Chest CT, axial plane, 120 kVp, kernel B30f. Slice 102/183 from the bottom of the scan; thickness 2.00 mm; image width 340 mm.
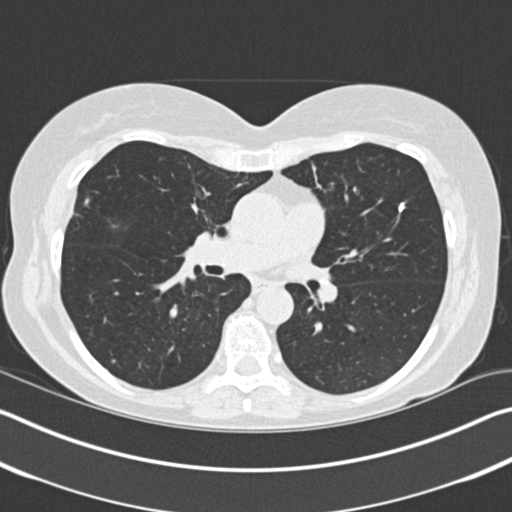
Two pulmonary nodules on this slice, listed from the image's left to its right. (1) Pulmonary nodule outlined by three of the four readers, two of them on this slice; box left=110, top=359, right=116, bottom=365 (the union of the readers' outlines on this slice); median longest diameter on this slice 3.3 mm (readers' outlines 1.5–5.2 mm). Median ratings and the readers' spread, for the whole nodule: texture 5/5 (solid) from all three readers; margin 5/5 (circumscribed), all three readers agreeing; sphericity 5/5 (round) from all three readers; calcification: solid calcification (two), absent (one); internal structure soft tissue from all three readers; median subtlety 5/5 (readers ranged 4–5); median malignancy likelihood 1/5 (readers ranged 1–3). (2) Pulmonary nodule at left=398, top=203, right=404, bottom=212 (box = that reader's outline on this slice), outlined by one of the four readers; longest diameter on this slice 6.5 mm. Ratings by that reader, for the whole nodule: texture 5/5 (solid); margin 3/5; sphericity 4/5; calcification absent; internal structure soft tissue; subtlety 2/5; malignancy likelihood 1/5. Scale key (1–5): texture non-solid→solid, margin indistinct→circumscribed, sphericity linear→round, subtlety extremely subtle→obvious, malignancy likelihood highly unlikely→highly suspicious of cancer. Box edges are in pixels from the top-left corner of the image.